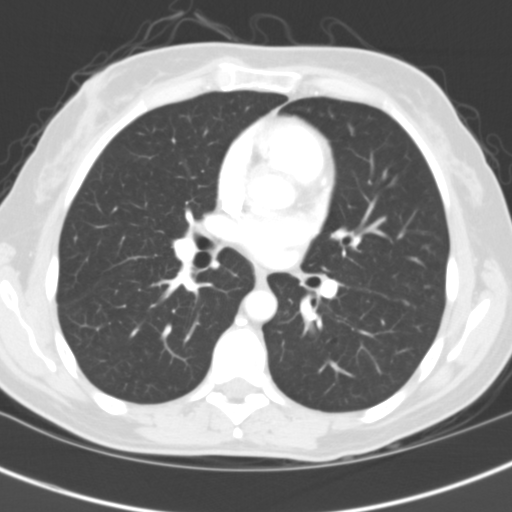
Axial chest CT slice 72 of 122 (counted from the lowest slice); 3.00 mm thick, image width 290 mm. None of the four readers outlined a nodule of 3 mm or more on this slice.
Acquired at 120 kVp and reconstructed with the B31f kernel.